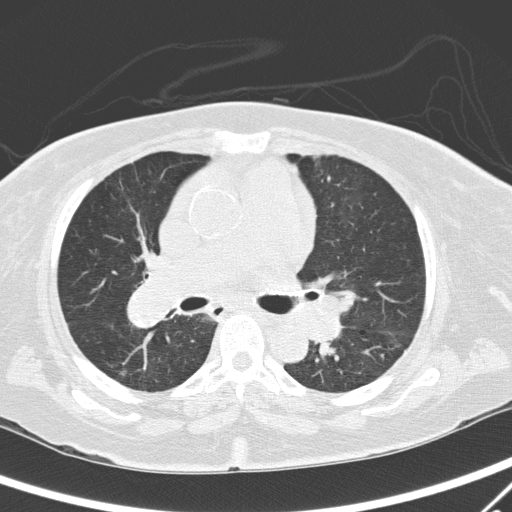
Axial slice 173 of 295 of a chest CT (slice 1 is the lowest), reconstructed with the D kernel at 120 kVp; 2.00 mm slice thickness and 349 mm image width.
Pulmonary nodule outlined by one of the four readers; box left=120, top=369, right=145, bottom=375 (that reader's outline on this slice); longest diameter on this slice 17.2 mm. Ratings by that reader, for the whole nodule: texture 4/5; margin 1/5 (indistinct); sphericity 3/5 (ovoid); calcification absent; internal structure soft tissue; subtlety 5/5; malignancy likelihood 5/5. Scale key (1–5): texture non-solid→solid, margin indistinct→circumscribed, sphericity linear→round, subtlety extremely subtle→obvious, malignancy likelihood highly unlikely→highly suspicious of cancer. Box edges are in pixels from the top-left corner of the image.